One axial slice (73 of 127, counting up from the lowest) of a chest CT acquired at 120 kVp with the B31f kernel; the image is 275 mm wide and the slice is 3.00 mm thick.
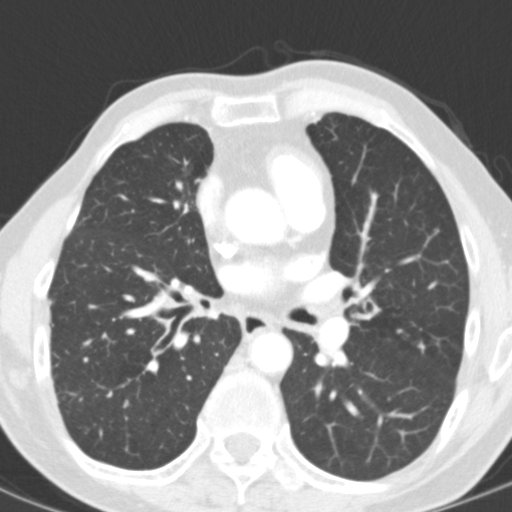
Pulmonary nodule outlined by three of the four readers; box left=124, top=400, right=129, bottom=409 (the union of the readers' outlines on this slice); longest diameter on this slice 4.2 mm on average over the three outlines (3.9–5.0 mm). The readers' prevailing ratings and who disagreed, for the whole nodule: texture 5/5 (solid) by two of three readers; the rest gave 4/5 (one); margin 3/5 by two of three readers; the rest gave 5/5 (circumscribed) (one); sphericity 4/5 from all three readers; calcification absent, all three readers agreeing; internal structure soft tissue from all three readers; subtlety split among the readers: 2/5 (one), 3/5 (one), 4/5 (one); most readers (two of three) put malignancy likelihood at 3/5, others 1/5 (one). Scale key (1–5): texture non-solid→solid, margin indistinct→circumscribed, sphericity linear→round, subtlety extremely subtle→obvious, malignancy likelihood highly unlikely→highly suspicious of cancer. Box edges are in pixels from the top-left corner of the image.